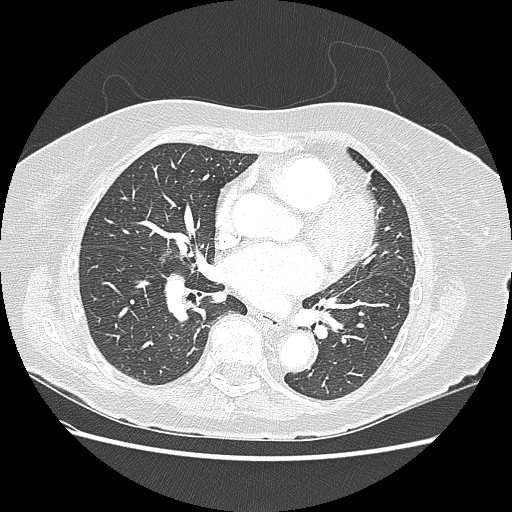
Axial slice 88 of 197 of a chest CT (slice 1 is the lowest), reconstructed with the LUNG kernel at 120 kVp; 1.25 mm slice thickness and 360 mm image width.
The readers outlined no nodule of 3 mm or more on this slice.